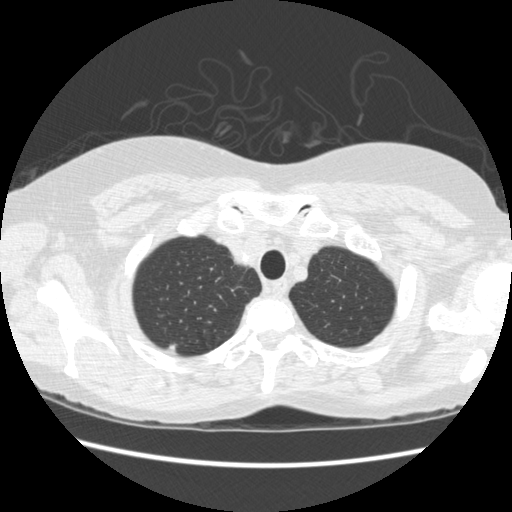
Axial chest CT slice 426 of 477 (counted from the lowest slice); tube voltage 120 kVp, convolution kernel STANDARD; slices 1.25 mm thick, image width 340 mm.
Pulmonary nodule at left=166, top=344, right=175, bottom=353 (box = that reader's outline on this slice), outlined by one of the four readers; longest diameter on this slice 6.8 mm. That reader's ratings, for the whole nodule: texture 5/5 (solid); margin 4/5; sphericity 3/5 (ovoid); calcification absent; internal structure soft tissue; subtlety 4/5; malignancy likelihood 3/5. Scale key (1–5): texture non-solid→solid, margin indistinct→circumscribed, sphericity linear→round, subtlety extremely subtle→obvious, malignancy likelihood highly unlikely→highly suspicious of cancer. Box edges are in pixels from the top-left corner of the image.